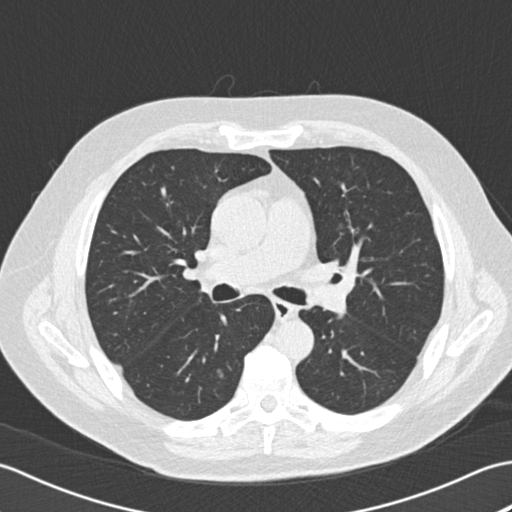
One axial slice (111 of 180, counting up from the lowest) of a chest CT acquired at 120 kVp with the B30f kernel; the image is 350 mm wide and the slice is 2.00 mm thick.
Pulmonary nodule at left=217, top=369, right=223, bottom=379 (box = the union of the readers' outlines on this slice), outlined by all four readers, three of them on this slice; longest diameter on this slice 6.6 mm on average over the three outlines (6.3–6.8 mm). Ratings, by the readers' most common answer with dissent counted, for the whole nodule: texture 5/5 (solid) by three of four readers; the rest gave 4/5 (one); most readers (three of four) put margin at 5/5 (circumscribed), others 4/5 (one); sphericity 5/5 (round) by two of four readers; the rest gave 3/5 (ovoid) (one), 4/5 (one); calcification absent from all four readers; internal structure soft tissue, all four readers agreeing; subtlety 5/5 by two of four readers; the rest gave 3/5 (one), 4/5 (one); malignancy likelihood 4/5 by two of four readers; the rest gave 2/5 (one), 3/5 (one). Scale key (1–5): texture non-solid→solid, margin indistinct→circumscribed, sphericity linear→round, subtlety extremely subtle→obvious, malignancy likelihood highly unlikely→highly suspicious of cancer. Box edges are in pixels from the top-left corner of the image.